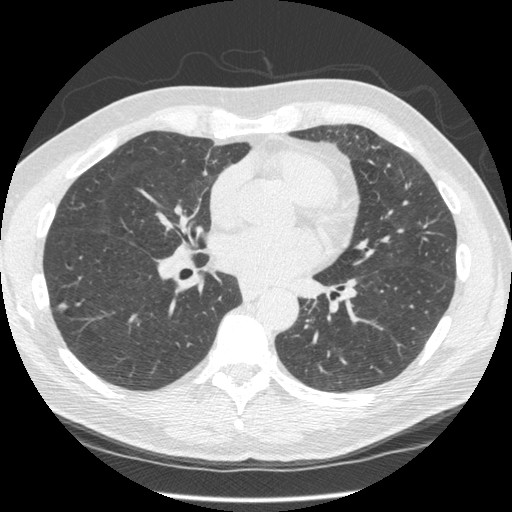
One axial slice (242 of 545, counting up from the lowest) of a chest CT acquired at 120 kVp with the STANDARD kernel; the image is 360 mm wide and the slice is 1.25 mm thick.
Pulmonary nodule, outlined by all four readers. Box on this slice left=55, top=302, right=70, bottom=313, the union of the readers' outlines on this slice; median longest diameter on this slice 7.9 mm (readers' outlines 7.6–10.9 mm). Median ratings and the readers' spread, for the whole nodule: texture 5/5 (solid) from all four readers; margin 4/5 at the median of four readers, spread 3/5 to 5/5 (circumscribed); median sphericity 3.5/5 (readers ranged 2/5 to 5/5 (round)); calcification absent from all four readers; internal structure soft tissue from all four readers; median subtlety 3.5/5 (readers ranged 3–5); median malignancy likelihood 3/5 (readers ranged 2–5). Scale key (1–5): texture non-solid→solid, margin indistinct→circumscribed, sphericity linear→round, subtlety extremely subtle→obvious, malignancy likelihood highly unlikely→highly suspicious of cancer. Box edges are in pixels from the top-left corner of the image.